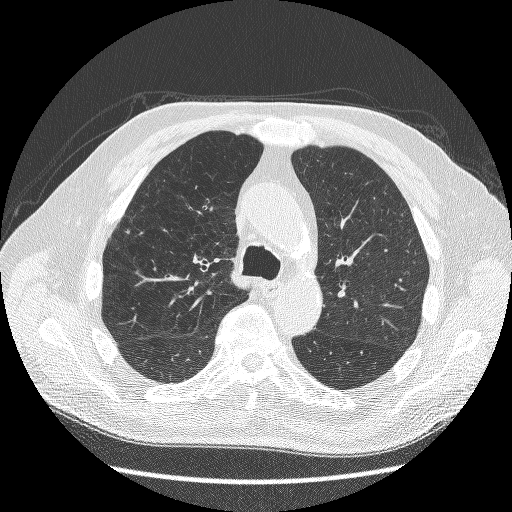
Chest CT, axial plane, 120 kVp, kernel BONE. Slice 169/241 from the bottom of the scan; thickness 1.25 mm; image width 360 mm.
Pulmonary nodule, outlined by one of the four readers. Box on this slice left=123, top=228, right=131, bottom=234, that reader's outline on this slice; longest diameter on this slice 6.0 mm. Ratings by that reader, for the whole nodule: texture 5/5 (solid); margin 5/5 (circumscribed); sphericity 4/5; calcification absent; internal structure soft tissue; subtlety 3/5; malignancy likelihood 2/5. Scale key (1–5): texture non-solid→solid, margin indistinct→circumscribed, sphericity linear→round, subtlety extremely subtle→obvious, malignancy likelihood highly unlikely→highly suspicious of cancer. Box edges are in pixels from the top-left corner of the image.